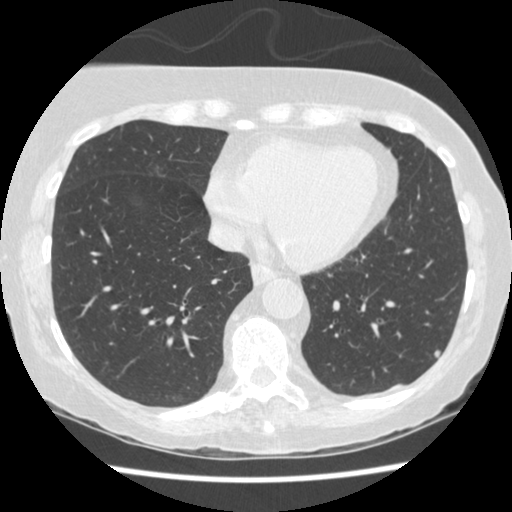
This is axial slice 124 of 458 (slice 1 is the lowest) of a chest CT; the image is 320 mm wide and the slice is 1.25 mm thick. Pulmonary nodule, outlined by all four readers. Box on this slice left=433, top=349, right=442, bottom=358, the union of the readers' outlines on this slice; longest diameter on this slice 5.6 mm on average over the four outlines (5.0–6.2 mm). The readers' prevailing ratings and who disagreed, for the whole nodule: most readers (three of four) put texture at 5/5 (solid), others 4/5 (one); most readers (three of four) put margin at 5/5 (circumscribed), others 3/5 (one); most readers (three of four) put sphericity at 4/5, others 2/5 (one); calcification absent from all four readers; internal structure soft tissue, all four readers agreeing; subtlety 4/5 by two of four readers; the rest gave 3/5 (one), 5/5 (one); malignancy likelihood split among the readers: 2/5 (two), 3/5 (two). Scale key (1–5): texture non-solid→solid, margin indistinct→circumscribed, sphericity linear→round, subtlety extremely subtle→obvious, malignancy likelihood highly unlikely→highly suspicious of cancer. Box edges are in pixels from the top-left corner of the image.
Scan settings: 120 kVp, STANDARD reconstruction kernel.